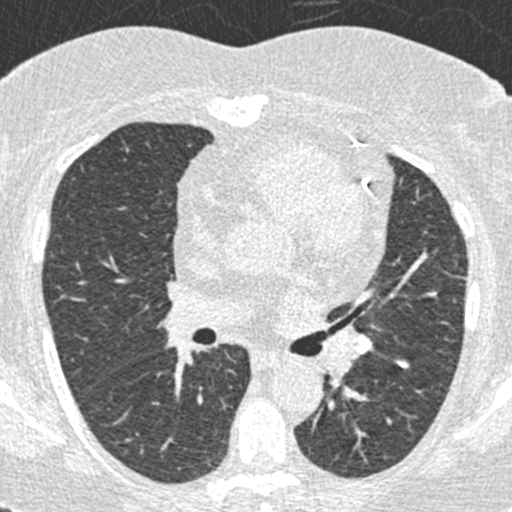
Axial slice 269 of 423 of a chest CT (slice 1 is the lowest), reconstructed with the B30f kernel at 120 kVp; 0.75 mm slice thickness and 266 mm image width.
Pulmonary nodule outlined by all four readers, three of them on this slice; box left=394, top=358, right=411, bottom=369 (the union of the readers' outlines on this slice); longest diameter on this slice 7.3 mm on average over the three outlines (6.1–9.0 mm). The readers' prevailing ratings and who disagreed, for the whole nodule: texture 5/5 (solid) from all four readers; margin 5/5 (circumscribed) from all four readers; sphericity 3/5 (ovoid) by two of four readers; the rest gave 4/5 (one), 5/5 (round) (one); calcification solid calcification, all four readers agreeing; internal structure soft tissue, all four readers agreeing; most readers (three of four) put subtlety at 5/5, others 4/5 (one); malignancy likelihood 1/5 from all four readers. Scale key (1–5): texture non-solid→solid, margin indistinct→circumscribed, sphericity linear→round, subtlety extremely subtle→obvious, malignancy likelihood highly unlikely→highly suspicious of cancer. Box edges are in pixels from the top-left corner of the image.